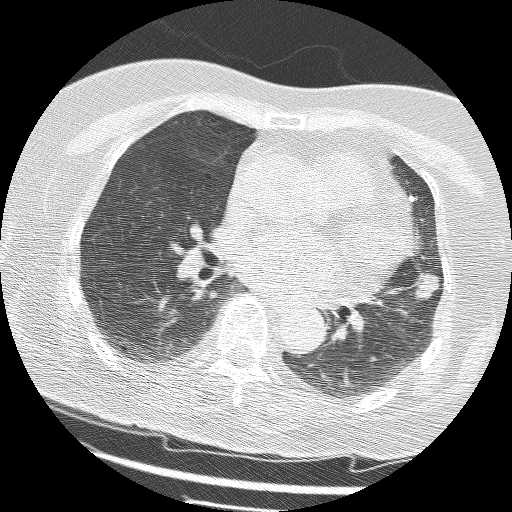
Chest CT, axial plane, 120 kVp, kernel BONE. Slice 71/161 from the bottom of the scan; thickness 1.25 mm; image width 281 mm.
Two pulmonary nodules on this slice, listed from the image's left to its right. (1) Pulmonary nodule at left=409, top=196, right=414, bottom=202 (box = that reader's outline on this slice), outlined by one of the four readers; longest diameter on this slice 3.7 mm. Ratings by that reader, for the whole nodule: texture 5/5 (solid); margin 5/5 (circumscribed); sphericity 5/5 (round); calcification solid calcification; internal structure soft tissue; subtlety 4/5; malignancy likelihood 1/5. (2) Pulmonary nodule outlined by all four readers; box left=414, top=273, right=440, bottom=300 (the union of the readers' outlines on this slice); longest diameter on this slice 16.4 mm on average over the four outlines (15.5–17.9 mm). The readers' prevailing ratings and who disagreed, for the whole nodule: texture 5/5 (solid) from all four readers; margin 4/5 by two of four readers; the rest gave 3/5 (one), 5/5 (circumscribed) (one); sphericity 3/5 (ovoid) by three of four readers; the rest gave 4/5 (one); calcification absent from all four readers; internal structure soft tissue, all four readers agreeing; subtlety 5/5 from all four readers; malignancy likelihood 5/5 from all four readers. Scale key (1–5): texture non-solid→solid, margin indistinct→circumscribed, sphericity linear→round, subtlety extremely subtle→obvious, malignancy likelihood highly unlikely→highly suspicious of cancer. Box edges are in pixels from the top-left corner of the image.